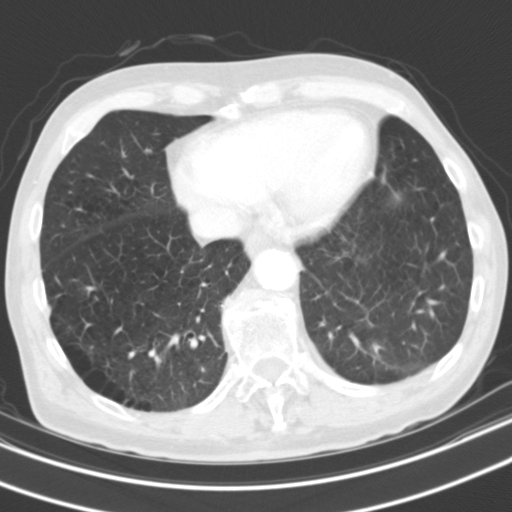
Axial chest CT slice 71 of 150 (counted from the lowest slice); tube voltage 130 kVp, convolution kernel B31s; slices 3.00 mm thick, image width 321 mm.
Pulmonary nodule, outlined by two of the four readers. Box on this slice left=48, top=303, right=52, bottom=317, the union of the readers' outlines on this slice; longest diameter on this slice 7.6 mm on average over the two outlines (6.3–8.8 mm). Ratings, by the readers' most common answer with dissent counted, for the whole nodule: texture split among the readers: 4/5 (one), 5/5 (solid) (one); margin split among the readers: 2/5 (one), 4/5 (one); sphericity split among the readers: 2/5 (one), 3/5 (ovoid) (one); calcification absent from both readers; internal structure soft tissue, both readers agreeing; subtlety split among the readers: 3/5 (one), 4/5 (one); malignancy likelihood split among the readers: 1/5 (one), 3/5 (one). Scale key (1–5): texture non-solid→solid, margin indistinct→circumscribed, sphericity linear→round, subtlety extremely subtle→obvious, malignancy likelihood highly unlikely→highly suspicious of cancer. Box edges are in pixels from the top-left corner of the image.